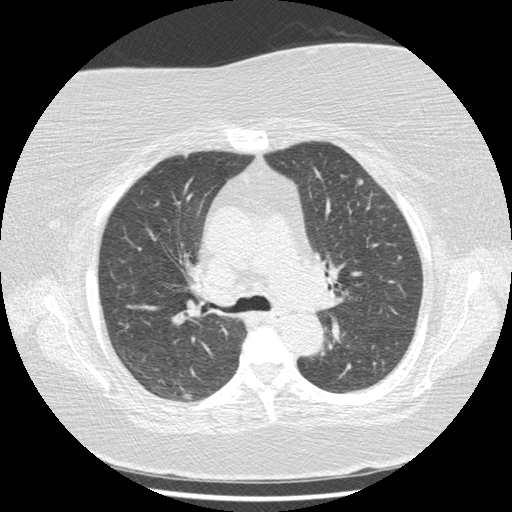
Axial slice 286 of 417 of a chest CT (slice 1 is the lowest), reconstructed with the STANDARD kernel at 120 kVp; 1.25 mm slice thickness and 360 mm image width.
Three pulmonary nodules on this slice, listed from the image's left to its right. (1) Pulmonary nodule at left=184, top=154, right=187, bottom=159 (box = that reader's outline on this slice), outlined by one of the four readers; longest diameter on this slice 3.8 mm. That reader's ratings, for the whole nodule: texture 5/5 (solid); margin 5/5 (circumscribed); sphericity 4/5; calcification absent; internal structure soft tissue; subtlety 5/5; malignancy likelihood 3/5. (2) Pulmonary nodule outlined by all four readers, three of them on this slice; box left=180, top=394, right=195, bottom=400 (the union of the readers' outlines on this slice); longest diameter on this slice 8.0 mm on average over the three outlines (3.8–10.8 mm). The readers' prevailing ratings and who disagreed, for the whole nodule: texture 5/5 (solid), all four readers agreeing; most readers (three of four) put margin at 5/5 (circumscribed), others 4/5 (one); sphericity 5/5 (round) by two of four readers; the rest gave 3/5 (ovoid) (one), 4/5 (one); calcification absent, all four readers agreeing; internal structure soft tissue, all four readers agreeing; subtlety 5/5 by two of four readers; the rest gave 3/5 (one), 4/5 (one); malignancy likelihood 4/5 by two of four readers; the rest gave 2/5 (one), 3/5 (one). (3) Pulmonary nodule at left=396, top=255, right=403, bottom=262 (box = the union of the readers' outlines on this slice), outlined by three of the four readers; the three outlines give a longest diameter on this slice between 3.1 and 5.7 mm. The readers' ratings, as ranges where they differ, for the whole nodule: texture from 4/5 to 5/5 (solid) across the three readers; margin from 4/5 to 5/5 (circumscribed) across the three readers; sphericity from 4/5 to 5/5 (round) across the three readers; calcification absent, all three readers agreeing; internal structure soft tissue, all three readers agreeing; subtlety rated between 4 and 5 out of 5 by the three readers; malignancy likelihood from 2/5 to 3/5 across the three readers. Scale key (1–5): texture non-solid→solid, margin indistinct→circumscribed, sphericity linear→round, subtlety extremely subtle→obvious, malignancy likelihood highly unlikely→highly suspicious of cancer. Box edges are in pixels from the top-left corner of the image.